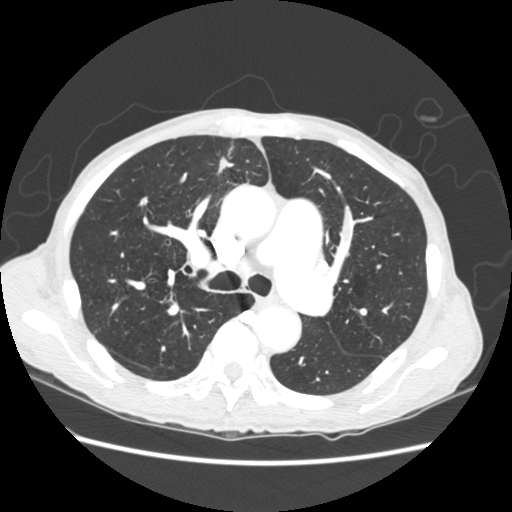
Slice 148/248 of a chest CT, counting up from the lowest; image width 360 mm, slice thickness 1.25 mm. Pulmonary nodule at left=217, top=157, right=228, bottom=174 (box = that reader's outline on this slice), outlined by one of the four readers; longest diameter on this slice 13.2 mm. Ratings by that reader, for the whole nodule: texture 5/5 (solid); margin 3/5; sphericity 2/5; calcification absent; internal structure soft tissue; subtlety 5/5; malignancy likelihood 2/5. Scale key (1–5): texture non-solid→solid, margin indistinct→circumscribed, sphericity linear→round, subtlety extremely subtle→obvious, malignancy likelihood highly unlikely→highly suspicious of cancer. Box edges are in pixels from the top-left corner of the image.
Acquired at 120 kVp and reconstructed with the STANDARD kernel.